Chest CT, axial plane, 120 kVp, kernel B. Slice 159/280 from the bottom of the scan; thickness 2.00 mm; image width 293 mm.
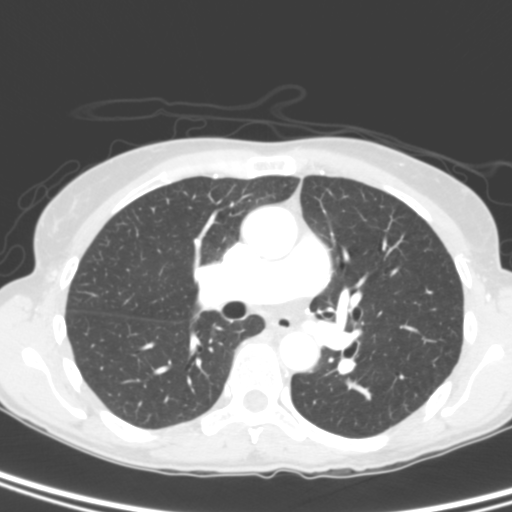
The readers outlined no nodule of 3 mm or more on this slice.